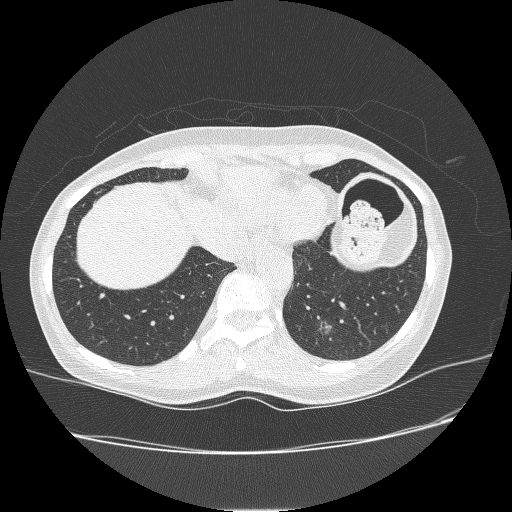
This is axial slice 77 of 238 (slice 1 is the lowest) of a chest CT; the image is 360 mm wide and the slice is 1.25 mm thick. Pulmonary nodule at left=318, top=320, right=333, bottom=335 (box = the union of the readers' outlines on this slice), outlined by two of the four readers; the two outlines give a longest diameter on this slice between 10.4 and 11.6 mm. Ratings across the readers, for the whole nodule: texture 1/5 (non-solid), both readers agreeing; margin 1/5 (indistinct) from both readers; sphericity from 4/5 to 5/5 (round) across the two readers; calcification absent, both readers agreeing; internal structure soft tissue, both readers agreeing; subtlety from 2/5 to 4/5 across the two readers; malignancy likelihood 3/5, both readers agreeing. Scale key (1–5): texture non-solid→solid, margin indistinct→circumscribed, sphericity linear→round, subtlety extremely subtle→obvious, malignancy likelihood highly unlikely→highly suspicious of cancer. Box edges are in pixels from the top-left corner of the image.
Scan settings: 120 kVp, BONE reconstruction kernel.